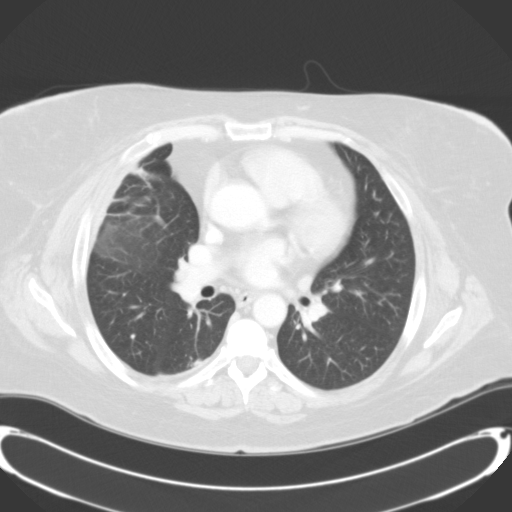
Slice 80/124 of a chest CT, counting up from the lowest; image width 391 mm, slice thickness 3.00 mm. None of the four readers outlined a nodule of 3 mm or more on this slice.
Tube voltage 120 kVp; convolution kernel B31f.